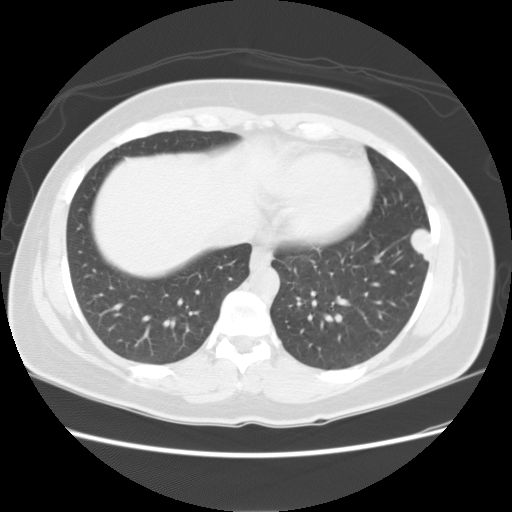
Axial chest CT slice 53 of 127 (counted from the lowest slice); 2.50 mm thick, image width 360 mm. Pulmonary nodule outlined by all four readers; box left=411, top=228, right=432, bottom=262 (the union of the readers' outlines on this slice); longest diameter on this slice 24.2 mm on average over the four outlines (23.4–26.4 mm). Ratings, by the readers' most common answer with dissent counted, for the whole nodule: texture 5/5 (solid) from all four readers; margin 5/5 (circumscribed) by three of four readers; the rest gave 4/5 (one); most readers (three of four) put sphericity at 3/5 (ovoid), others 5/5 (round) (one); calcification absent, all four readers agreeing; internal structure soft tissue from all four readers; subtlety 5/5 from all four readers; malignancy likelihood 5/5 by two of four readers; the rest gave 3/5 (one), 4/5 (one). Scale key (1–5): texture non-solid→solid, margin indistinct→circumscribed, sphericity linear→round, subtlety extremely subtle→obvious, malignancy likelihood highly unlikely→highly suspicious of cancer. Box edges are in pixels from the top-left corner of the image.
Scan settings: 120 kVp, STANDARD reconstruction kernel.